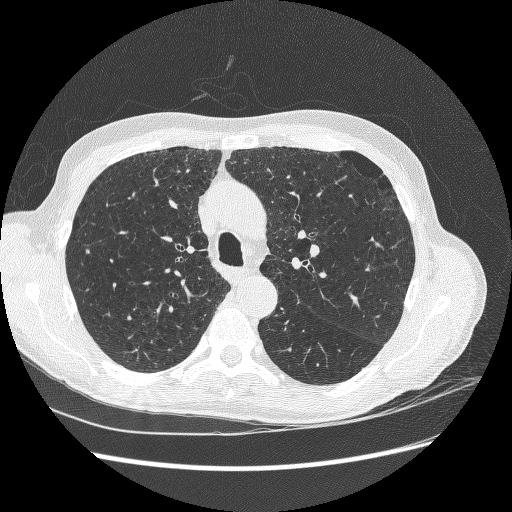
One axial slice (191 of 278, counting up from the lowest) of a chest CT acquired at 120 kVp with the BONE kernel; the image is 364 mm wide and the slice is 1.25 mm thick.
Pulmonary nodule at left=85, top=249, right=90, bottom=254 (box = the union of the readers' outlines on this slice), outlined by three of the four readers; longest diameter on this slice 4.6–5.0 mm across the three outlines. Ratings across the readers, for the whole nodule: texture from 4/5 to 5/5 (solid) across the three readers; margin from 2/5 to 5/5 (circumscribed) across the three readers; sphericity from 4/5 to 5/5 (round) across the three readers; calcification absent, all three readers agreeing; internal structure soft tissue from all three readers; subtlety from 1/5 to 5/5 across the three readers; malignancy likelihood rated between 2 and 3 out of 5 by the three readers. Scale key (1–5): texture non-solid→solid, margin indistinct→circumscribed, sphericity linear→round, subtlety extremely subtle→obvious, malignancy likelihood highly unlikely→highly suspicious of cancer. Box edges are in pixels from the top-left corner of the image.